One axial slice (78 of 107, counting up from the lowest) of a chest CT acquired at 130 kVp with the B31s kernel; the image is 380 mm wide and the slice is 3.00 mm thick.
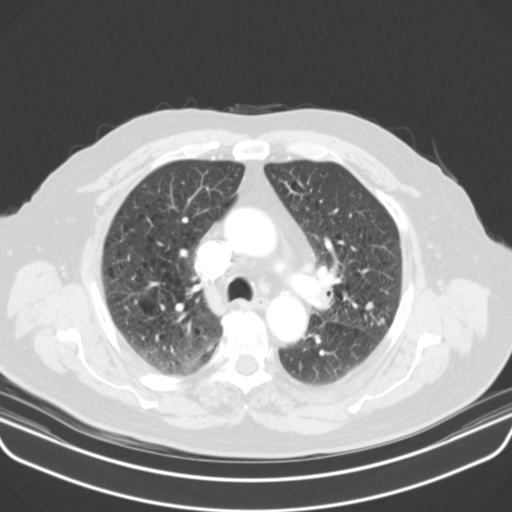
Pulmonary nodule, outlined by three of the four readers. Box on this slice left=365, top=302, right=374, bottom=310, the union of the readers' outlines on this slice; longest diameter on this slice 7.0 mm on average over the three outlines (6.3–7.4 mm). The readers' prevailing ratings and who disagreed, for the whole nodule: texture 5/5 (solid) by two of three readers; the rest gave 4/5 (one); margin 4/5 by two of three readers; the rest gave 5/5 (circumscribed) (one); sphericity 3/5 (ovoid) from all three readers; calcification absent, all three readers agreeing; internal structure soft tissue from all three readers; subtlety split among the readers: 2/5 (one), 4/5 (one), 5/5 (one); malignancy likelihood split among the readers: 2/5 (one), 3/5 (one), 4/5 (one). Scale key (1–5): texture non-solid→solid, margin indistinct→circumscribed, sphericity linear→round, subtlety extremely subtle→obvious, malignancy likelihood highly unlikely→highly suspicious of cancer. Box edges are in pixels from the top-left corner of the image.